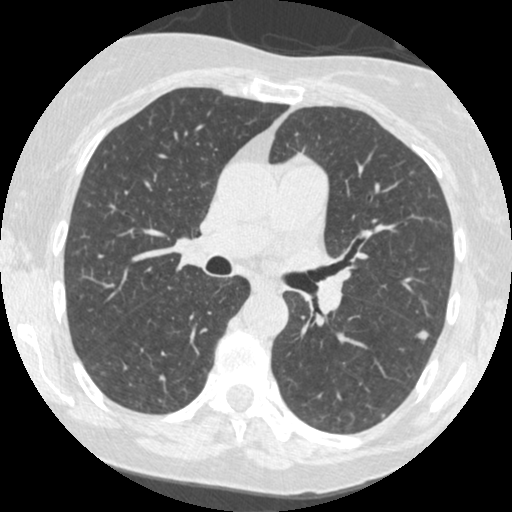
Chest CT, axial plane, 120 kVp, kernel STANDARD. Slice 260/484 from the bottom of the scan; thickness 1.25 mm; image width 300 mm.
Two pulmonary nodules on this slice, listed from the image's left to its right. (1) Pulmonary nodule outlined by one of the four readers; box left=381, top=414, right=386, bottom=418 (that reader's outline on this slice); longest diameter on this slice 3.8 mm. Ratings by that reader, for the whole nodule: texture 4/5; margin 5/5 (circumscribed); sphericity 5/5 (round); calcification absent; internal structure soft tissue; subtlety 2/5; malignancy likelihood 2/5. (2) Pulmonary nodule at left=414, top=329, right=430, bottom=341 (box = the union of the readers' outlines on this slice), outlined by all four readers; median longest diameter on this slice 8.4 mm (readers' outlines 6.0–8.5 mm). Median ratings and the readers' spread, for the whole nodule: texture 5/5 (solid) from all four readers; median margin 4.5/5 (readers ranged 4/5 to 5/5 (circumscribed)); median sphericity 3.5/5 (readers ranged 3/5 (ovoid) to 4/5); calcification absent, all four readers agreeing; internal structure soft tissue, all four readers agreeing; subtlety 5/5 at the median of four readers, spread 4–5; median malignancy likelihood 2/5 (readers ranged 2–4). Scale key (1–5): texture non-solid→solid, margin indistinct→circumscribed, sphericity linear→round, subtlety extremely subtle→obvious, malignancy likelihood highly unlikely→highly suspicious of cancer. Box edges are in pixels from the top-left corner of the image.